Axial chest CT slice 151 of 330 (counted from the lowest slice); tube voltage 120 kVp, convolution kernel B45f; slices 1.00 mm thick, image width 390 mm.
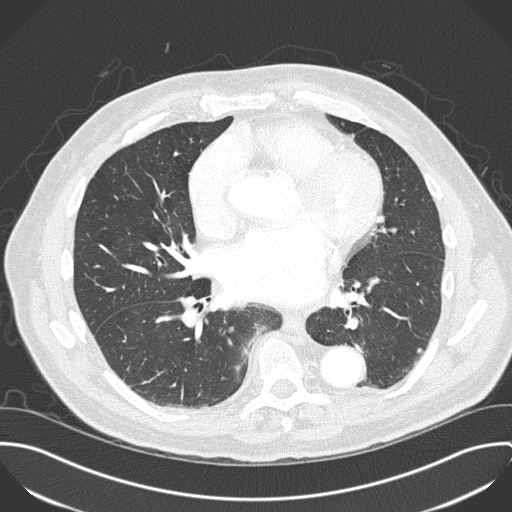
Pulmonary nodule, outlined by three of the four readers. Box on this slice left=416, top=347, right=423, bottom=354, the union of the readers' outlines on this slice; longest diameter on this slice 5.3 mm on average over the three outlines (4.3–6.6 mm). Ratings, by the readers' most common answer with dissent counted, for the whole nodule: texture 5/5 (solid) by two of three readers; the rest gave 4/5 (one); margin 4/5 by two of three readers; the rest gave 2/5 (one); sphericity split among the readers: 2/5 (one), 3/5 (ovoid) (one), 4/5 (one); calcification absent from all three readers; internal structure soft tissue, all three readers agreeing; most readers (two of three) put subtlety at 3/5, others 4/5 (one); malignancy likelihood 3/5 by two of three readers; the rest gave 2/5 (one). Scale key (1–5): texture non-solid→solid, margin indistinct→circumscribed, sphericity linear→round, subtlety extremely subtle→obvious, malignancy likelihood highly unlikely→highly suspicious of cancer. Box edges are in pixels from the top-left corner of the image.